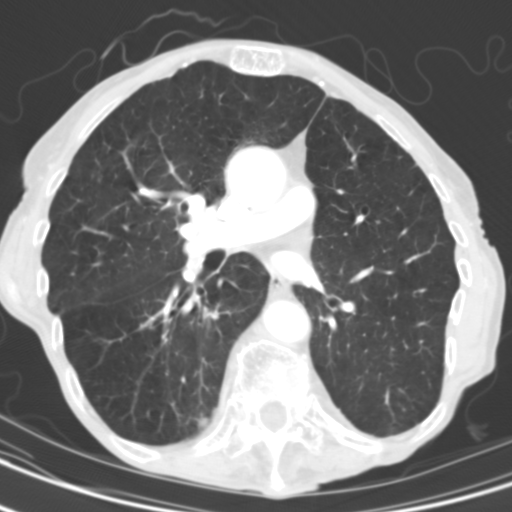
Axial slice 55 of 104 of a chest CT (slice 1 is the lowest), reconstructed with the B31s kernel at 130 kVp; 3.00 mm slice thickness and 272 mm image width.
Pulmonary nodule, outlined by all four readers. Box on this slice left=197, top=414, right=209, bottom=430, the union of the readers' outlines on this slice; median longest diameter on this slice 6.9 mm (readers' outlines 6.1–8.6 mm). Median ratings and the readers' spread, for the whole nodule: texture 4/5 at the median of four readers, spread 3/5 (part-solid) to 5/5 (solid); margin 3.5/5 at the median of four readers, spread 2/5 to 5/5 (circumscribed); median sphericity 3/5 (ovoid) (readers ranged 2/5 to 5/5 (round)); calcification absent, all four readers agreeing; internal structure soft tissue, all four readers agreeing; median subtlety 3/5 (readers ranged 3–5); median malignancy likelihood 2.5/5 (readers ranged 2–3). Scale key (1–5): texture non-solid→solid, margin indistinct→circumscribed, sphericity linear→round, subtlety extremely subtle→obvious, malignancy likelihood highly unlikely→highly suspicious of cancer. Box edges are in pixels from the top-left corner of the image.